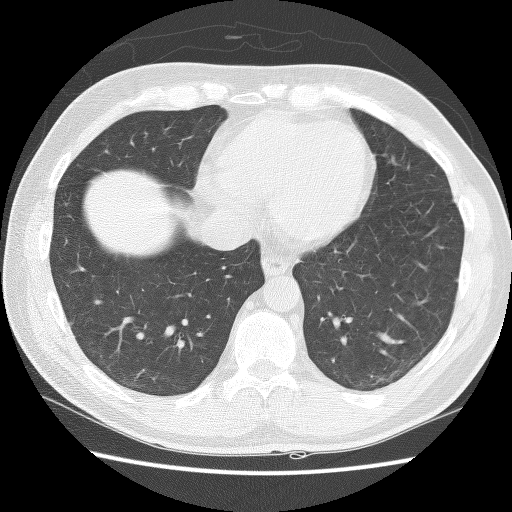
This is axial slice 43 of 127 (slice 1 is the lowest) of a chest CT; the image is 340 mm wide and the slice is 2.50 mm thick. Pulmonary nodule outlined by three of the four readers, two of them on this slice; box left=69, top=322, right=73, bottom=326 (the union of the readers' outlines on this slice); median longest diameter on this slice 3.1 mm (readers' outlines 2.8–3.3 mm). Median ratings and the readers' spread, for the whole nodule: texture 5/5 (solid) from all three readers; margin 4/5 at the median of three readers, spread 4/5 to 5/5 (circumscribed); sphericity 4/5 at the median of three readers, spread 3/5 (ovoid) to 4/5; calcification absent from all three readers; internal structure soft tissue from all three readers; subtlety 3/5 at the median of three readers, spread 2–4; malignancy likelihood 2/5 at the median of three readers, spread 1–2. Scale key (1–5): texture non-solid→solid, margin indistinct→circumscribed, sphericity linear→round, subtlety extremely subtle→obvious, malignancy likelihood highly unlikely→highly suspicious of cancer. Box edges are in pixels from the top-left corner of the image.
Scan settings: 140 kVp, BONE reconstruction kernel.